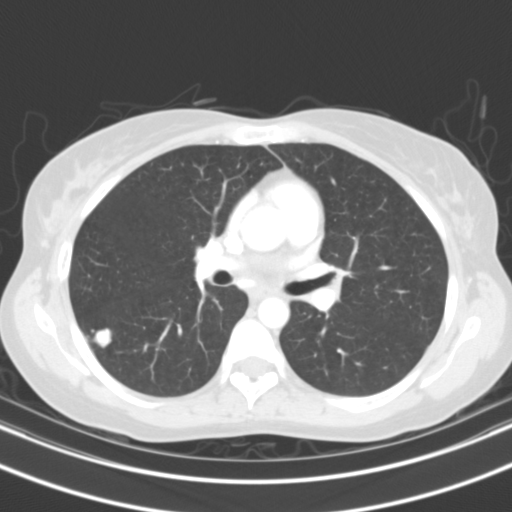
Slice 67/108 of a chest CT, counting up from the lowest; image width 322 mm, slice thickness 3.00 mm. Pulmonary nodule, outlined by all four readers. Box on this slice left=92, top=328, right=112, bottom=348, the union of the readers' outlines on this slice; longest diameter on this slice 13.0 mm on average over the four outlines (12.1–13.8 mm). The readers' prevailing ratings and who disagreed, for the whole nodule: most readers (three of four) put texture at 5/5 (solid), others 4/5 (one); margin split among the readers: 4/5 (two), 5/5 (circumscribed) (two); sphericity 4/5 by two of four readers; the rest gave 3/5 (ovoid) (one), 5/5 (round) (one); calcification solid calcification by three of four readers, absent (one); internal structure soft tissue from all four readers; most readers (three of four) put subtlety at 5/5, others 4/5 (one); most readers (three of four) put malignancy likelihood at 1/5, others 3/5 (one). Scale key (1–5): texture non-solid→solid, margin indistinct→circumscribed, sphericity linear→round, subtlety extremely subtle→obvious, malignancy likelihood highly unlikely→highly suspicious of cancer. Box edges are in pixels from the top-left corner of the image.
Scan settings: 130 kVp, B31s reconstruction kernel.